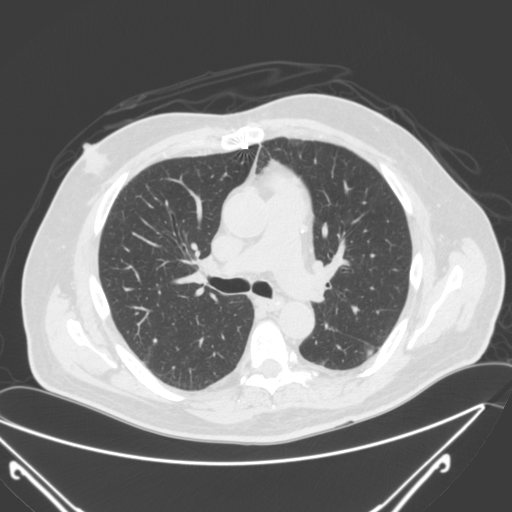
Slice 170/290 of a chest CT, counting up from the lowest; image width 418 mm, slice thickness 2.00 mm. Pulmonary nodule outlined by two of the four readers; box left=153, top=338, right=158, bottom=344 (the union of the readers' outlines on this slice); the two outlines give a longest diameter on this slice between 4.1 and 5.2 mm. The readers' ratings, as ranges where they differ, for the whole nodule: texture 5/5 (solid) from both readers; margin 5/5 (circumscribed) from both readers; sphericity 5/5 (round), both readers agreeing; calcification solid calcification from both readers; internal structure soft tissue, both readers agreeing; subtlety 5/5, both readers agreeing; malignancy likelihood 1/5 from both readers. Scale key (1–5): texture non-solid→solid, margin indistinct→circumscribed, sphericity linear→round, subtlety extremely subtle→obvious, malignancy likelihood highly unlikely→highly suspicious of cancer. Box edges are in pixels from the top-left corner of the image.
Tube voltage 120 kVp; convolution kernel B.